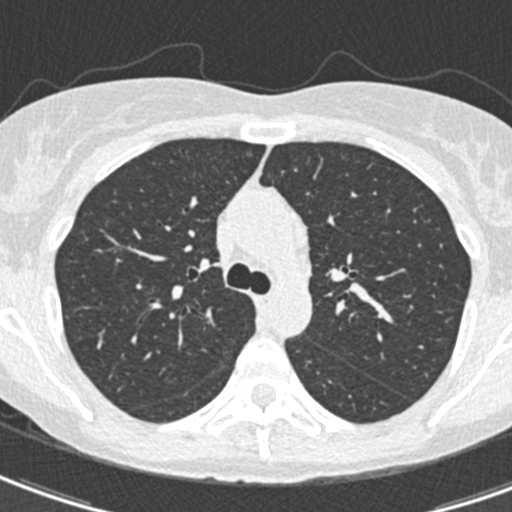
Axial chest CT slice 290 of 425 (counted from the lowest slice); tube voltage 120 kVp, convolution kernel B30f; slices 0.75 mm thick, image width 276 mm.
Pulmonary nodule outlined by one of the four readers; box left=247, top=153, right=252, bottom=156 (that reader's outline on this slice); longest diameter on this slice 2.9 mm. Ratings by that reader, for the whole nodule: texture 2/5; margin 3/5; sphericity 4/5; calcification absent; internal structure soft tissue; subtlety 2/5; malignancy likelihood 3/5. Scale key (1–5): texture non-solid→solid, margin indistinct→circumscribed, sphericity linear→round, subtlety extremely subtle→obvious, malignancy likelihood highly unlikely→highly suspicious of cancer. Box edges are in pixels from the top-left corner of the image.